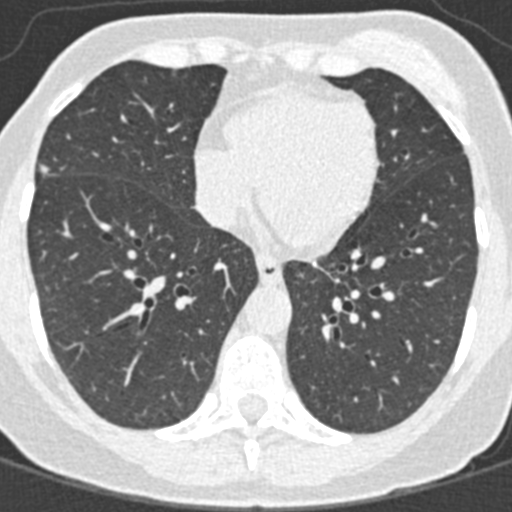
Axial slice 135 of 376 of a chest CT (slice 1 is the lowest), reconstructed with the B30f kernel at 120 kVp; 0.75 mm slice thickness and 236 mm image width.
Pulmonary nodule at left=39, top=164, right=50, bottom=176 (box = that reader's outline on this slice), outlined by one of the four readers; longest diameter on this slice 6.3 mm. Ratings by that reader, for the whole nodule: texture 5/5 (solid); margin 3/5; sphericity 3/5 (ovoid); calcification absent; internal structure soft tissue; subtlety 3/5; malignancy likelihood 3/5. Scale key (1–5): texture non-solid→solid, margin indistinct→circumscribed, sphericity linear→round, subtlety extremely subtle→obvious, malignancy likelihood highly unlikely→highly suspicious of cancer. Box edges are in pixels from the top-left corner of the image.